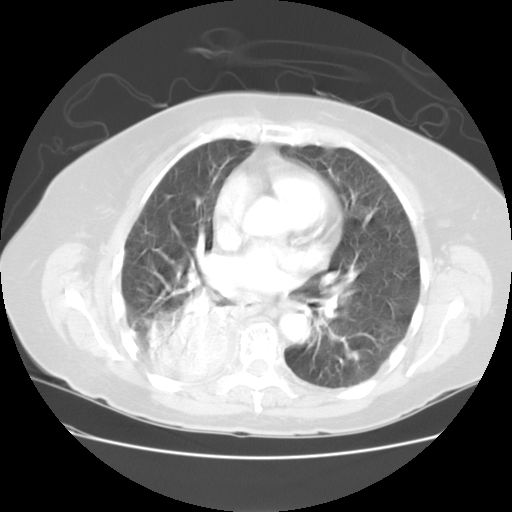
Axial chest CT slice 88 of 133 (counted from the lowest slice); tube voltage 120 kVp, convolution kernel STANDARD; slices 2.50 mm thick, image width 360 mm.
Pulmonary nodule outlined by all four readers, three of them on this slice; box left=346, top=349, right=359, bottom=361 (the union of the readers' outlines on this slice); median longest diameter on this slice 9.4 mm (readers' outlines 9.2–9.6 mm). Median ratings and the readers' spread, for the whole nodule: median texture 5/5 (solid) (readers ranged 4/5 to 5/5 (solid)); margin 3.5/5 at the median of four readers, spread 3/5 to 5/5 (circumscribed); sphericity 4.5/5 at the median of four readers, spread 2/5 to 5/5 (round); calcification absent from all four readers; internal structure soft tissue from all four readers; median subtlety 4/5 (readers ranged 4–5); malignancy likelihood 3/5, all four readers agreeing. Scale key (1–5): texture non-solid→solid, margin indistinct→circumscribed, sphericity linear→round, subtlety extremely subtle→obvious, malignancy likelihood highly unlikely→highly suspicious of cancer. Box edges are in pixels from the top-left corner of the image.